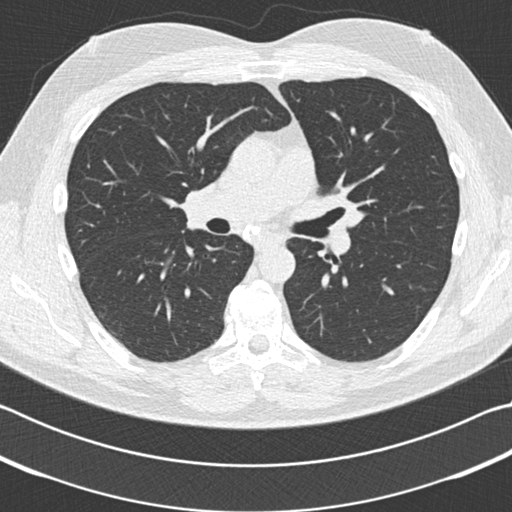
One axial slice (107 of 185, counting up from the lowest) of a chest CT acquired at 120 kVp with the B30f kernel; the image is 340 mm wide and the slice is 2.00 mm thick.
No nodule of 3 mm or larger was outlined by any of the four readers on this slice.